Axial chest CT slice 44 of 101 (counted from the lowest slice); tube voltage 120 kVp, convolution kernel B45f; slices 3.00 mm thick, image width 300 mm.
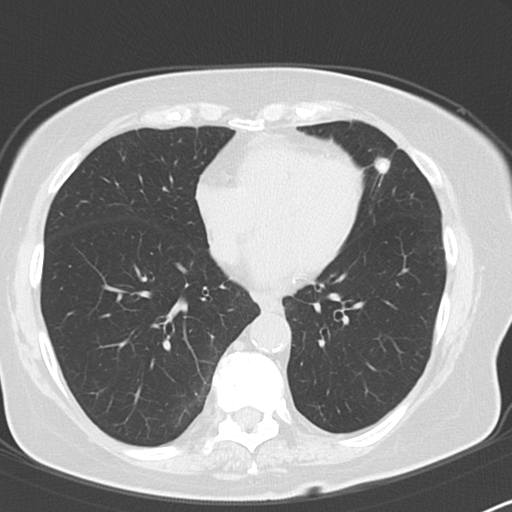
Pulmonary nodule, outlined by all four readers. Box on this slice left=373, top=156, right=390, bottom=175, the union of the readers' outlines on this slice; longest diameter on this slice 10.7 mm on average over the four outlines (9.4–11.6 mm). Ratings, by the readers' most common answer with dissent counted, for the whole nodule: texture 5/5 (solid), all four readers agreeing; margin 5/5 (circumscribed) by three of four readers; the rest gave 4/5 (one); most readers (three of four) put sphericity at 5/5 (round), others 3/5 (ovoid) (one); calcification split among the readers: absent (two), central calcification (two); internal structure soft tissue from all four readers; subtlety 5/5, all four readers agreeing; malignancy likelihood split among the readers: 1/5 (two), 4/5 (two). Scale key (1–5): texture non-solid→solid, margin indistinct→circumscribed, sphericity linear→round, subtlety extremely subtle→obvious, malignancy likelihood highly unlikely→highly suspicious of cancer. Box edges are in pixels from the top-left corner of the image.